Axial chest CT slice 99 of 264 (counted from the lowest slice); tube voltage 120 kVp, convolution kernel BONE; slices 1.25 mm thick, image width 360 mm.
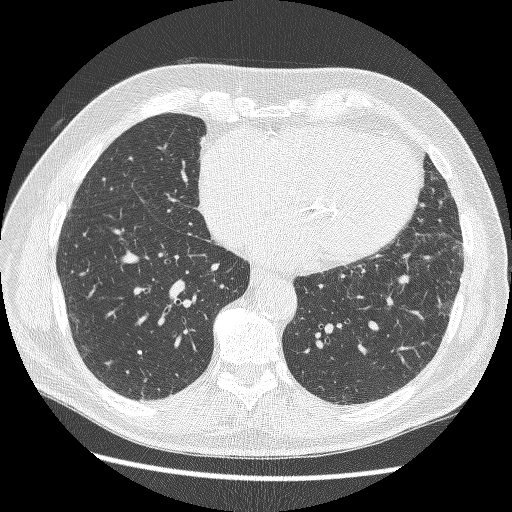
Pulmonary nodule at left=137, top=349, right=143, bottom=355 (box = that reader's outline on this slice), outlined by one of the four readers; longest diameter on this slice 4.7 mm. That reader's ratings, for the whole nodule: texture 5/5 (solid); margin 5/5 (circumscribed); sphericity 5/5 (round); calcification solid calcification; internal structure soft tissue; subtlety 3/5; malignancy likelihood 1/5. Scale key (1–5): texture non-solid→solid, margin indistinct→circumscribed, sphericity linear→round, subtlety extremely subtle→obvious, malignancy likelihood highly unlikely→highly suspicious of cancer. Box edges are in pixels from the top-left corner of the image.